Axial chest CT slice 107 of 280 (counted from the lowest slice); tube voltage 120 kVp, convolution kernel D; slices 1.00 mm thick, image width 425 mm.
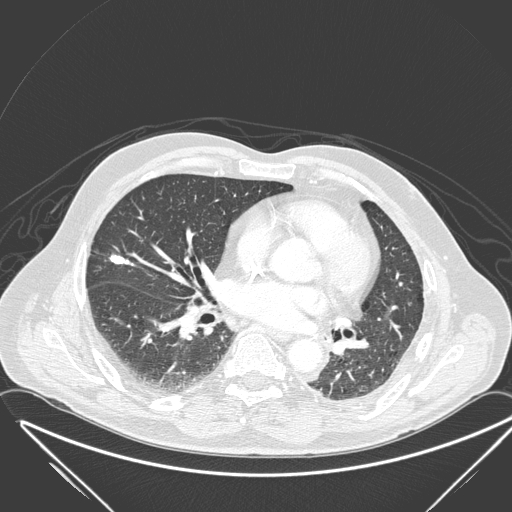
Pulmonary nodule at left=109, top=253, right=134, bottom=266 (box = the union of the readers' outlines on this slice), outlined by all four readers; median longest diameter on this slice 20.8 mm (readers' outlines 17.1–21.8 mm). Ratings, median across the readers with their spread, for the whole nodule: texture 5/5 (solid) from all four readers; median margin 4.5/5 (readers ranged 4/5 to 5/5 (circumscribed)); median sphericity 4/5 (readers ranged 3/5 (ovoid) to 5/5 (round)); calcification split among the readers: absent (two), solid calcification (two); internal structure soft tissue, all four readers agreeing; subtlety 5/5, all four readers agreeing; malignancy likelihood 3/5 at the median of four readers, spread 1–5. Scale key (1–5): texture non-solid→solid, margin indistinct→circumscribed, sphericity linear→round, subtlety extremely subtle→obvious, malignancy likelihood highly unlikely→highly suspicious of cancer. Box edges are in pixels from the top-left corner of the image.